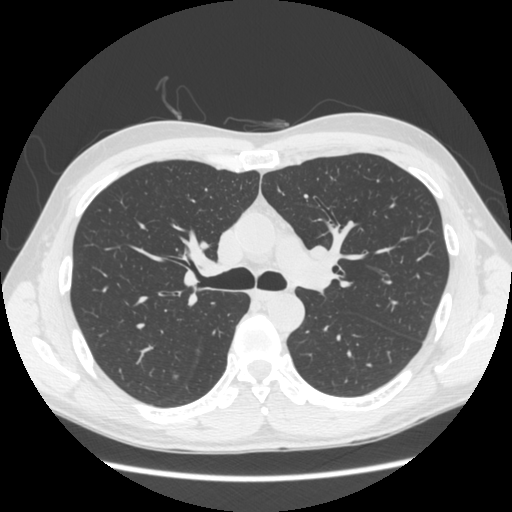
Axial slice 189 of 293 of a chest CT (slice 1 is the lowest), reconstructed with the STANDARD kernel at 120 kVp; 1.25 mm slice thickness and 353 mm image width.
Pulmonary nodule outlined by three of the four readers; box left=173, top=373, right=179, bottom=380 (the union of the readers' outlines on this slice); longest diameter on this slice 4.0–5.6 mm across the three outlines. Ratings across the readers, for the whole nodule: texture from 1/5 (non-solid) to 2/5 across the three readers; margin from 1/5 (indistinct) to 3/5 across the three readers; sphericity from 3/5 (ovoid) to 4/5 across the three readers; calcification absent, all three readers agreeing; internal structure soft tissue from all three readers; subtlety rated between 2 and 3 out of 5 by the three readers; malignancy likelihood 3/5 from all three readers. Scale key (1–5): texture non-solid→solid, margin indistinct→circumscribed, sphericity linear→round, subtlety extremely subtle→obvious, malignancy likelihood highly unlikely→highly suspicious of cancer. Box edges are in pixels from the top-left corner of the image.